Axial slice 154 of 261 of a chest CT (slice 1 is the lowest), reconstructed with the STANDARD kernel at 120 kVp; 1.25 mm slice thickness and 400 mm image width.
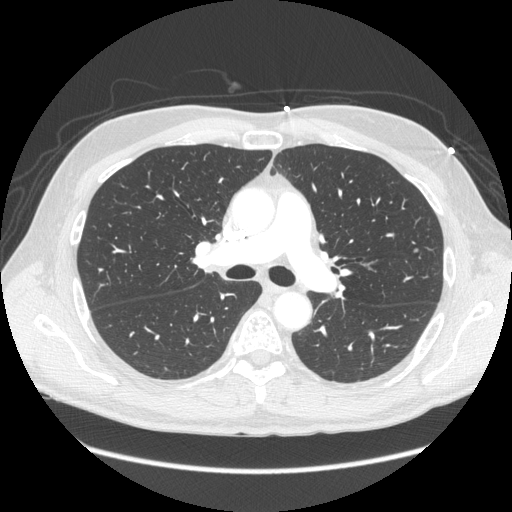
Pulmonary nodule outlined by two of the four readers; box left=413, top=248, right=418, bottom=253 (the union of the readers' outlines on this slice); longest diameter on this slice 3.9–5.0 mm across the two outlines. The readers' ratings, as ranges where they differ, for the whole nodule: texture 5/5 (solid) from both readers; margin from 4/5 to 5/5 (circumscribed) across the two readers; sphericity 5/5 (round), both readers agreeing; calcification absent from both readers; internal structure soft tissue, both readers agreeing; subtlety from 1/5 to 2/5 across the two readers; malignancy likelihood from 2/5 to 3/5 across the two readers. Scale key (1–5): texture non-solid→solid, margin indistinct→circumscribed, sphericity linear→round, subtlety extremely subtle→obvious, malignancy likelihood highly unlikely→highly suspicious of cancer. Box edges are in pixels from the top-left corner of the image.